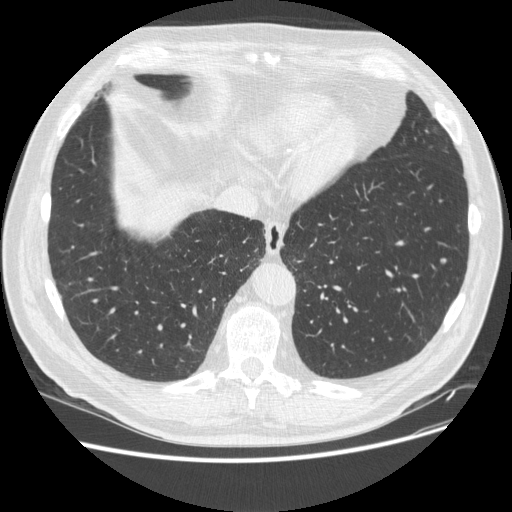
Axial slice 154 of 513 of a chest CT (slice 1 is the lowest), reconstructed with the STANDARD kernel at 120 kVp; 1.25 mm slice thickness and 380 mm image width.
Pulmonary nodule at left=440, top=258, right=447, bottom=263 (box = that reader's outline on this slice), outlined by one of the four readers; longest diameter on this slice 5.2 mm. That reader's ratings, for the whole nodule: texture 5/5 (solid); margin 5/5 (circumscribed); sphericity 5/5 (round); calcification absent; internal structure soft tissue; subtlety 3/5; malignancy likelihood 2/5. Scale key (1–5): texture non-solid→solid, margin indistinct→circumscribed, sphericity linear→round, subtlety extremely subtle→obvious, malignancy likelihood highly unlikely→highly suspicious of cancer. Box edges are in pixels from the top-left corner of the image.